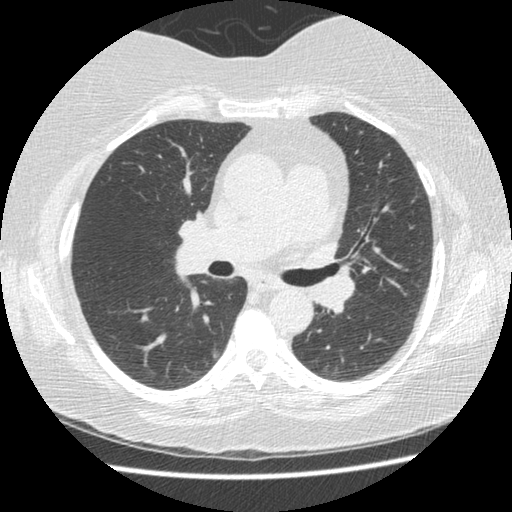
One axial slice (296 of 474, counting up from the lowest) of a chest CT acquired at 120 kVp with the STANDARD kernel; the image is 330 mm wide and the slice is 1.25 mm thick.
Pulmonary nodule, outlined by three of the four readers. Box on this slice left=212, top=351, right=219, bottom=359, the union of the readers' outlines on this slice; longest diameter on this slice 4.3–5.8 mm across the three outlines. The readers' ratings, as ranges where they differ, for the whole nodule: texture from 2/5 to 5/5 (solid) across the three readers; margin from 2/5 to 5/5 (circumscribed) across the three readers; sphericity 3/5 (ovoid) from all three readers; calcification absent from all three readers; internal structure soft tissue, all three readers agreeing; subtlety from 3/5 to 5/5 across the three readers; malignancy likelihood from 2/5 to 3/5 across the three readers. Scale key (1–5): texture non-solid→solid, margin indistinct→circumscribed, sphericity linear→round, subtlety extremely subtle→obvious, malignancy likelihood highly unlikely→highly suspicious of cancer. Box edges are in pixels from the top-left corner of the image.